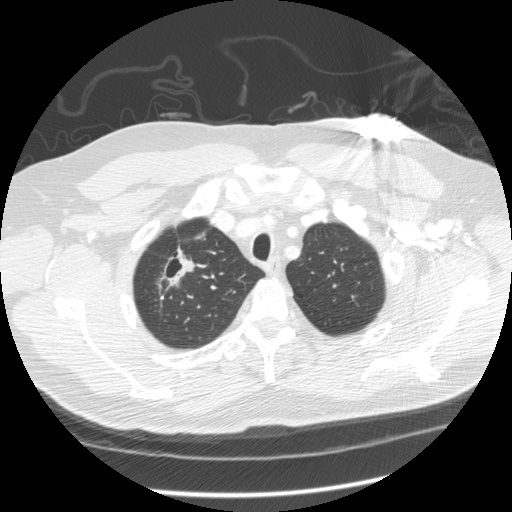
Axial chest CT slice 262 of 305 (counted from the lowest slice); tube voltage 120 kVp, convolution kernel STANDARD; slices 1.25 mm thick, image width 375 mm.
Pulmonary nodule at left=155, top=243, right=195, bottom=298 (box = the union of the readers' outlines on this slice), outlined by three of the four readers; longest diameter on this slice 27.0–42.9 mm across the three outlines. Ratings across the readers, for the whole nodule: texture from 3/5 (part-solid) to 5/5 (solid) across the three readers; margin from 1/5 (indistinct) to 4/5 across the three readers; sphericity from 2/5 to 3/5 (ovoid) across the three readers; calcification absent, all three readers agreeing; internal structure soft tissue from all three readers; subtlety 5/5 from all three readers; malignancy likelihood 5/5 from all three readers. Scale key (1–5): texture non-solid→solid, margin indistinct→circumscribed, sphericity linear→round, subtlety extremely subtle→obvious, malignancy likelihood highly unlikely→highly suspicious of cancer. Box edges are in pixels from the top-left corner of the image.